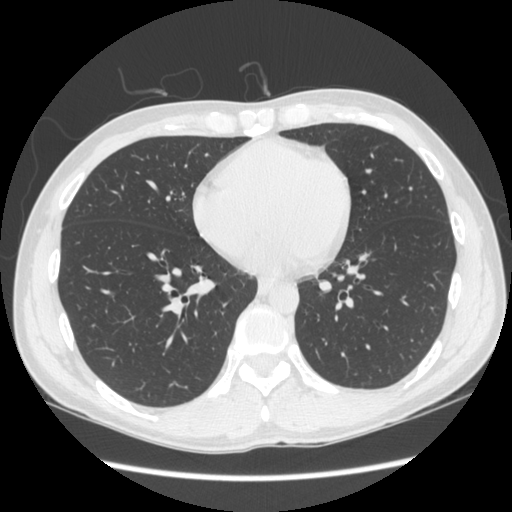
Axial slice 130 of 293 of a chest CT (slice 1 is the lowest), reconstructed with the STANDARD kernel at 120 kVp; 1.25 mm slice thickness and 353 mm image width.
No nodule 3 mm or larger was outlined here by any reader.